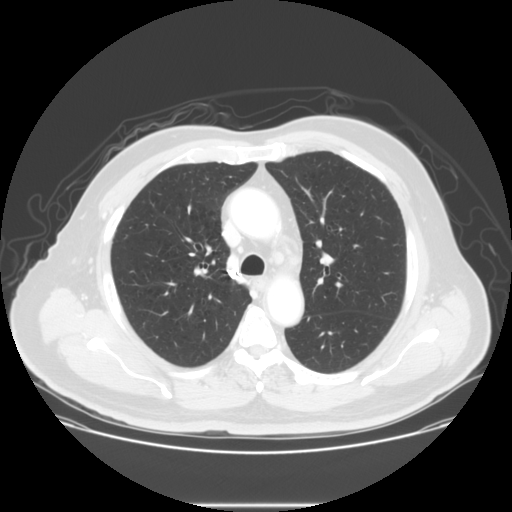
Axial chest CT slice 100 of 133 (counted from the lowest slice); 2.50 mm thick, image width 400 mm. None of the four readers outlined a nodule of 3 mm or more on this slice.
Tube voltage 140 kVp; convolution kernel STANDARD.